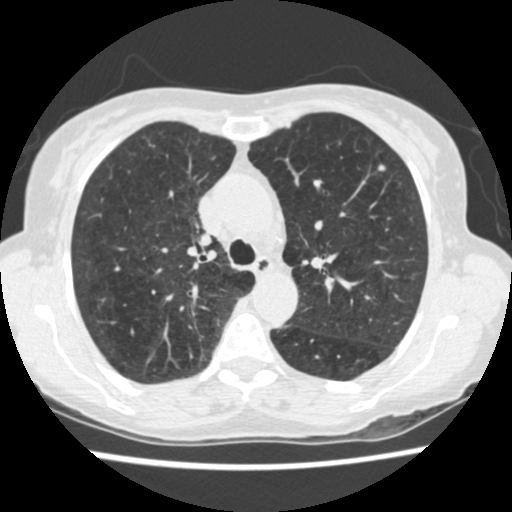
Axial slice 376 of 541 of a chest CT (slice 1 is the lowest), reconstructed with the STANDARD kernel at 120 kVp; 1.25 mm slice thickness and 300 mm image width.
Pulmonary nodule outlined by all four readers; box left=376, top=164, right=387, bottom=172 (the union of the readers' outlines on this slice); median longest diameter on this slice 5.6 mm (readers' outlines 4.7–7.3 mm). Median ratings and the readers' spread, for the whole nodule: texture 5/5 (solid) at the median of four readers, spread 4/5 to 5/5 (solid); margin 4/5 at the median of four readers, spread 4/5 to 5/5 (circumscribed); sphericity 3/5 (ovoid) at the median of four readers, spread 2/5 to 5/5 (round); calcification: absent (three), central calcification (one); internal structure soft tissue, all four readers agreeing; subtlety 3.5/5 at the median of four readers, spread 3–5; malignancy likelihood 2.5/5 at the median of four readers, spread 1–4. Scale key (1–5): texture non-solid→solid, margin indistinct→circumscribed, sphericity linear→round, subtlety extremely subtle→obvious, malignancy likelihood highly unlikely→highly suspicious of cancer. Box edges are in pixels from the top-left corner of the image.